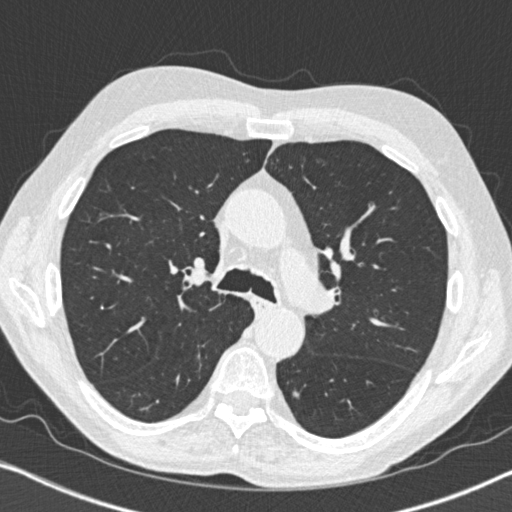
One axial slice (510 of 764, counting up from the lowest) of a chest CT acquired at 120 kVp with the B31f kernel; the image is 331 mm wide and the slice is 1.00 mm thick.
Pulmonary nodule at left=292, top=390, right=301, bottom=400 (box = the union of the readers' outlines on this slice), outlined by all four readers, three of them on this slice; longest diameter on this slice 5.8–7.9 mm across the three outlines. The readers' ratings, as ranges where they differ, for the whole nodule: texture 5/5 (solid) from all four readers; margin 5/5 (circumscribed), all four readers agreeing; sphericity from 4/5 to 5/5 (round) across the four readers; calcification solid calcification, all four readers agreeing; internal structure soft tissue from all four readers; subtlety 5/5 from all four readers; malignancy likelihood 1/5 from all four readers. Scale key (1–5): texture non-solid→solid, margin indistinct→circumscribed, sphericity linear→round, subtlety extremely subtle→obvious, malignancy likelihood highly unlikely→highly suspicious of cancer. Box edges are in pixels from the top-left corner of the image.